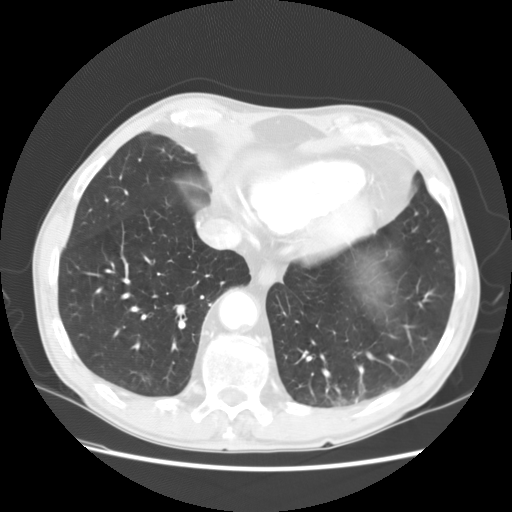
One axial slice (50 of 147, counting up from the lowest) of a chest CT acquired at 120 kVp with the STANDARD kernel; the image is 360 mm wide and the slice is 2.50 mm thick.
Pulmonary nodule, outlined by one of the four readers. Box on this slice left=143, top=375, right=151, bottom=381, that reader's outline on this slice; longest diameter on this slice 6.0 mm. Ratings by that reader, for the whole nodule: texture 1/5 (non-solid); margin 2/5; sphericity 5/5 (round); calcification absent; internal structure soft tissue; subtlety 1/5; malignancy likelihood 2/5. Scale key (1–5): texture non-solid→solid, margin indistinct→circumscribed, sphericity linear→round, subtlety extremely subtle→obvious, malignancy likelihood highly unlikely→highly suspicious of cancer. Box edges are in pixels from the top-left corner of the image.